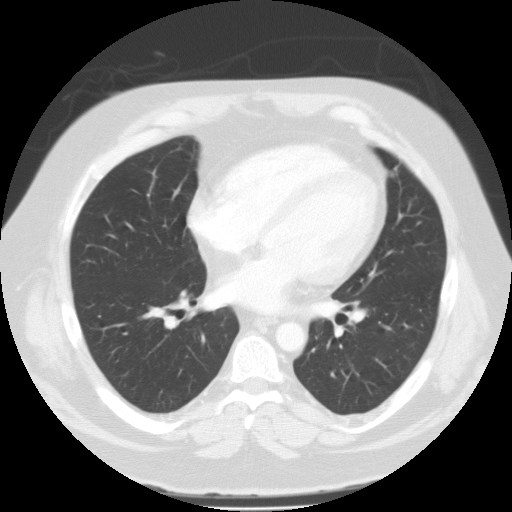
This is axial slice 55 of 115 (slice 1 is the lowest) of a chest CT; the image is 404 mm wide and the slice is 3.00 mm thick. Pulmonary nodule at left=394, top=166, right=398, bottom=170 (box = the union of the readers' outlines on this slice), outlined by all four readers, three of them on this slice; longest diameter on this slice 3.4 mm on average over the three outlines (3.3–3.5 mm). Ratings, by the readers' most common answer with dissent counted, for the whole nodule: texture 5/5 (solid), all four readers agreeing; margin 5/5 (circumscribed), all four readers agreeing; sphericity 5/5 (round), all four readers agreeing; calcification absent from all four readers; internal structure soft tissue from all four readers; subtlety 5/5 from all four readers; malignancy likelihood 4/5 by two of four readers; the rest gave 2/5 (one), 3/5 (one). Scale key (1–5): texture non-solid→solid, margin indistinct→circumscribed, sphericity linear→round, subtlety extremely subtle→obvious, malignancy likelihood highly unlikely→highly suspicious of cancer. Box edges are in pixels from the top-left corner of the image.
Tube voltage 135 kVp; convolution kernel FC01.